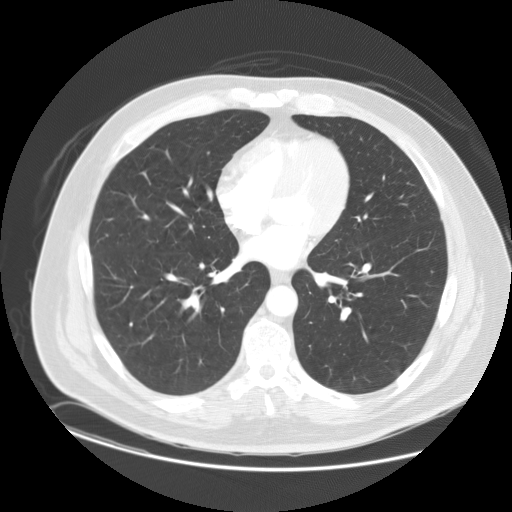
Chest CT, axial plane, 120 kVp, kernel STANDARD. Slice 70/147 from the bottom of the scan; thickness 2.50 mm; image width 440 mm.
Pulmonary nodule outlined by two of the four readers, one of them on this slice; box left=129, top=322, right=133, bottom=327 (the one reader's outline on this slice); longest diameter on this slice 5.0 mm. Ratings across the readers, for the whole nodule: texture 5/5 (solid) from both readers; margin 5/5 (circumscribed) from both readers; sphericity 5/5 (round) from both readers; calcification solid calcification from both readers; internal structure soft tissue, both readers agreeing; subtlety 4–5/5 (the readers disagree); malignancy likelihood 1/5, both readers agreeing. Scale key (1–5): texture non-solid→solid, margin indistinct→circumscribed, sphericity linear→round, subtlety extremely subtle→obvious, malignancy likelihood highly unlikely→highly suspicious of cancer. Box edges are in pixels from the top-left corner of the image.